Axial chest CT slice 87 of 250 (counted from the lowest slice); tube voltage 120 kVp, convolution kernel B; slices 2.00 mm thick, image width 427 mm.
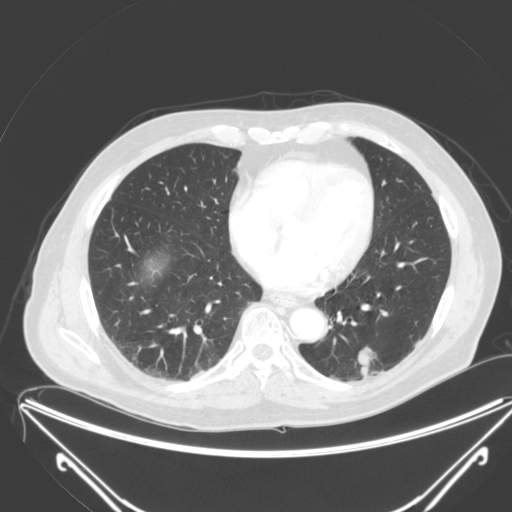
Pulmonary nodule outlined by all four readers; box left=355, top=346, right=377, bottom=379 (the union of the readers' outlines on this slice); longest diameter on this slice 23.5–27.7 mm across the four outlines. The readers' ratings, as ranges where they differ, for the whole nodule: texture from 4/5 to 5/5 (solid) across the four readers; margin from 2/5 to 4/5 across the four readers; sphericity from 3/5 (ovoid) to 5/5 (round) across the four readers; calcification absent from all four readers; internal structure soft tissue from all four readers; subtlety 5/5 from all four readers; malignancy likelihood from 3/5 to 5/5 across the four readers. Scale key (1–5): texture non-solid→solid, margin indistinct→circumscribed, sphericity linear→round, subtlety extremely subtle→obvious, malignancy likelihood highly unlikely→highly suspicious of cancer. Box edges are in pixels from the top-left corner of the image.